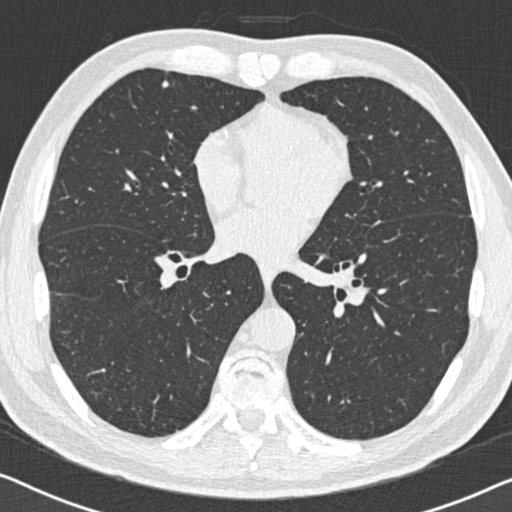
Axial chest CT slice 284 of 558 (counted from the lowest slice); tube voltage 120 kVp, convolution kernel B30f; slices 0.75 mm thick, image width 332 mm.
Pulmonary nodule outlined by two of the four readers; box left=162, top=80, right=169, bottom=88 (the union of the readers' outlines on this slice); longest diameter on this slice 5.6 mm on average over the two outlines (5.2–6.0 mm). The readers' prevailing ratings and who disagreed, for the whole nodule: texture split among the readers: 4/5 (one), 5/5 (solid) (one); margin split among the readers: 3/5 (one), 4/5 (one); sphericity split among the readers: 3/5 (ovoid) (one), 4/5 (one); calcification absent from both readers; internal structure soft tissue, both readers agreeing; subtlety split among the readers: 3/5 (one), 5/5 (one); malignancy likelihood split among the readers: 2/5 (one), 3/5 (one). Scale key (1–5): texture non-solid→solid, margin indistinct→circumscribed, sphericity linear→round, subtlety extremely subtle→obvious, malignancy likelihood highly unlikely→highly suspicious of cancer. Box edges are in pixels from the top-left corner of the image.